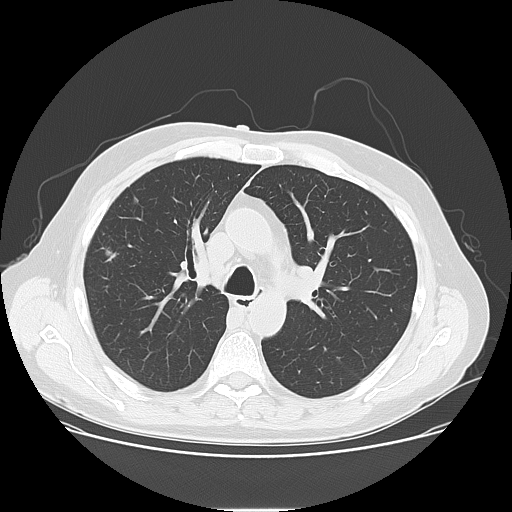
Chest CT, axial plane, 120 kVp, kernel LUNG. Slice 93/141 from the bottom of the scan; thickness 2.50 mm; image width 390 mm.
Pulmonary nodule, outlined by all four readers. Box on this slice left=105, top=249, right=116, bottom=261, the union of the readers' outlines on this slice; median longest diameter on this slice 5.9 mm (readers' outlines 5.8–8.2 mm). Ratings, median across the readers with their spread, for the whole nodule: texture 5/5 (solid), all four readers agreeing; median margin 4.5/5 (readers ranged 3/5 to 5/5 (circumscribed)); median sphericity 3/5 (ovoid) (readers ranged 2/5 to 3/5 (ovoid)); calcification absent from all four readers; internal structure soft tissue, all four readers agreeing; subtlety 5/5, all four readers agreeing; malignancy likelihood 5/5 at the median of four readers, spread 3–5. Scale key (1–5): texture non-solid→solid, margin indistinct→circumscribed, sphericity linear→round, subtlety extremely subtle→obvious, malignancy likelihood highly unlikely→highly suspicious of cancer. Box edges are in pixels from the top-left corner of the image.